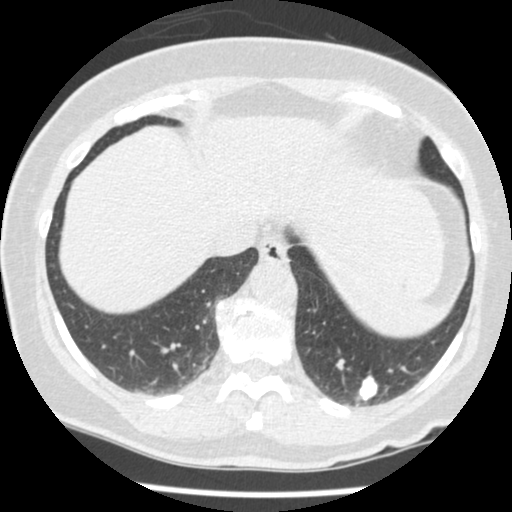
One axial slice (118 of 465, counting up from the lowest) of a chest CT acquired at 120 kVp with the STANDARD kernel; the image is 300 mm wide and the slice is 1.25 mm thick.
Pulmonary nodule, outlined by all four readers. Box on this slice left=358, top=375, right=378, bottom=401, the union of the readers' outlines on this slice; longest diameter on this slice 15.6 mm on average over the four outlines (14.8–16.1 mm). The readers' prevailing ratings and who disagreed, for the whole nodule: texture 5/5 (solid), all four readers agreeing; margin 4/5 by two of four readers; the rest gave 3/5 (one), 5/5 (circumscribed) (one); most readers (three of four) put sphericity at 4/5, others 3/5 (ovoid) (one); calcification absent by two of four readers, solid calcification (one), central calcification (one); internal structure soft tissue, all four readers agreeing; subtlety 5/5 from all four readers; malignancy likelihood 1/5 by two of four readers; the rest gave 4/5 (one), 5/5 (one). Scale key (1–5): texture non-solid→solid, margin indistinct→circumscribed, sphericity linear→round, subtlety extremely subtle→obvious, malignancy likelihood highly unlikely→highly suspicious of cancer. Box edges are in pixels from the top-left corner of the image.